Axial slice 289 of 411 of a chest CT (slice 1 is the lowest), reconstructed with the D kernel at 120 kVp; 2.00 mm slice thickness and 335 mm image width.
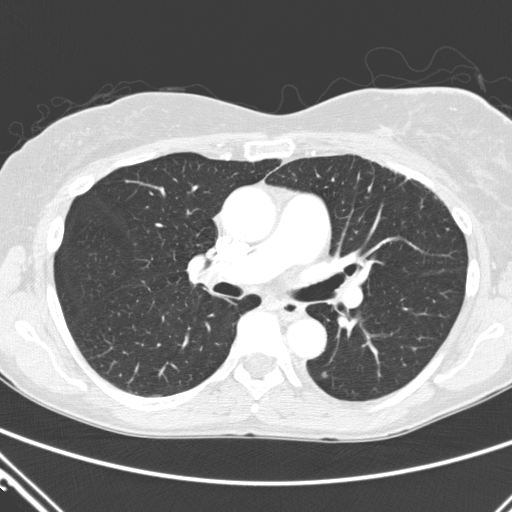
Pulmonary nodule at left=321, top=373, right=327, bottom=379 (box = that reader's outline on this slice), outlined by one of the four readers; longest diameter on this slice 4.7 mm. Ratings by that reader, for the whole nodule: texture 5/5 (solid); margin 5/5 (circumscribed); sphericity 5/5 (round); calcification absent; internal structure soft tissue; subtlety 3/5; malignancy likelihood 3/5. Scale key (1–5): texture non-solid→solid, margin indistinct→circumscribed, sphericity linear→round, subtlety extremely subtle→obvious, malignancy likelihood highly unlikely→highly suspicious of cancer. Box edges are in pixels from the top-left corner of the image.